Chest CT, axial plane, 135 kVp, kernel FC01. Slice 61/122 from the bottom of the scan; thickness 3.00 mm; image width 333 mm.
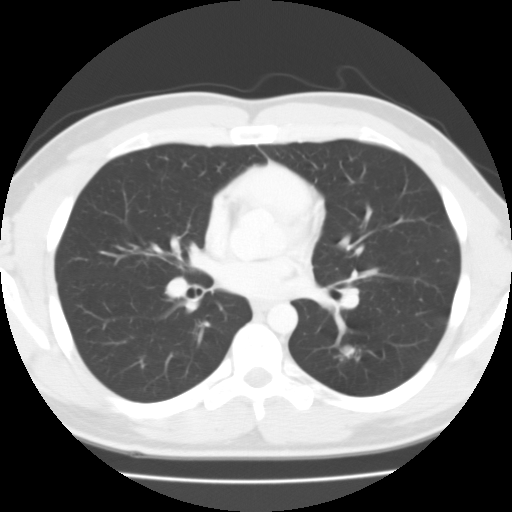
Pulmonary nodule outlined by all four readers; box left=341, top=345, right=355, bottom=357 (the union of the readers' outlines on this slice); median longest diameter on this slice 8.0 mm (readers' outlines 5.2–9.7 mm). Median ratings and the readers' spread, for the whole nodule: texture 5/5 (solid) at the median of four readers, spread 4/5 to 5/5 (solid); margin 4/5 at the median of four readers, spread 3/5 to 5/5 (circumscribed); sphericity 3/5 (ovoid) at the median of four readers, spread 2/5 to 4/5; calcification absent from all four readers; internal structure soft tissue from all four readers; subtlety 3.5/5 at the median of four readers, spread 3–4; malignancy likelihood 2.5/5 at the median of four readers, spread 1–5. Scale key (1–5): texture non-solid→solid, margin indistinct→circumscribed, sphericity linear→round, subtlety extremely subtle→obvious, malignancy likelihood highly unlikely→highly suspicious of cancer. Box edges are in pixels from the top-left corner of the image.